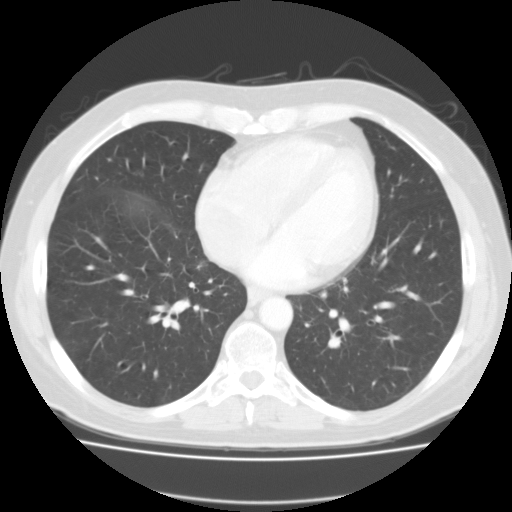
Axial chest CT slice 60 of 127 (counted from the lowest slice); tube voltage 135 kVp, convolution kernel FC01; slices 3.00 mm thick, image width 384 mm.
Pulmonary nodule, outlined by three of the four readers, one of them on this slice. Box on this slice left=196, top=261, right=208, bottom=271, the one reader's outline on this slice; longest diameter on this slice 10.1 mm. Ratings, by the readers' most common answer with dissent counted, for the whole nodule: most readers (two of three) put texture at 4/5, others 5/5 (solid) (one); margin 3/5 by two of three readers; the rest gave 1/5 (indistinct) (one); sphericity 4/5, all three readers agreeing; calcification absent, all three readers agreeing; internal structure soft tissue from all three readers; most readers (two of three) put subtlety at 3/5, others 4/5 (one); most readers (two of three) put malignancy likelihood at 4/5, others 3/5 (one). Scale key (1–5): texture non-solid→solid, margin indistinct→circumscribed, sphericity linear→round, subtlety extremely subtle→obvious, malignancy likelihood highly unlikely→highly suspicious of cancer. Box edges are in pixels from the top-left corner of the image.